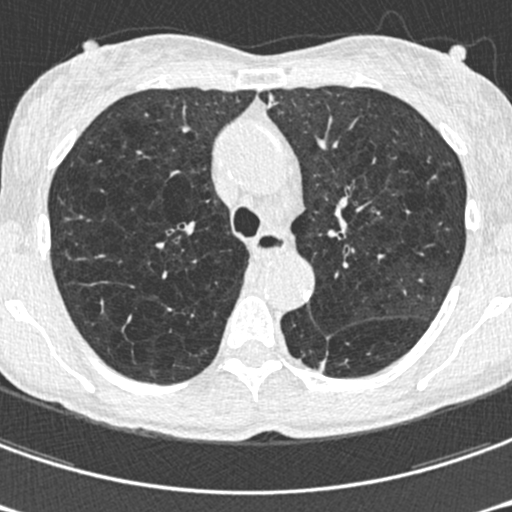
One axial slice (437 of 633, counting up from the lowest) of a chest CT acquired at 120 kVp with the B30f kernel; the image is 277 mm wide and the slice is 0.60 mm thick.
Pulmonary nodule, outlined by one of the four readers. Box on this slice left=320, top=360, right=326, bottom=371, that reader's outline on this slice; longest diameter on this slice 6.5 mm. Ratings by that reader, for the whole nodule: texture 5/5 (solid); margin 1/5 (indistinct); sphericity 2/5; calcification absent; internal structure soft tissue; subtlety 4/5; malignancy likelihood 3/5. Scale key (1–5): texture non-solid→solid, margin indistinct→circumscribed, sphericity linear→round, subtlety extremely subtle→obvious, malignancy likelihood highly unlikely→highly suspicious of cancer. Box edges are in pixels from the top-left corner of the image.